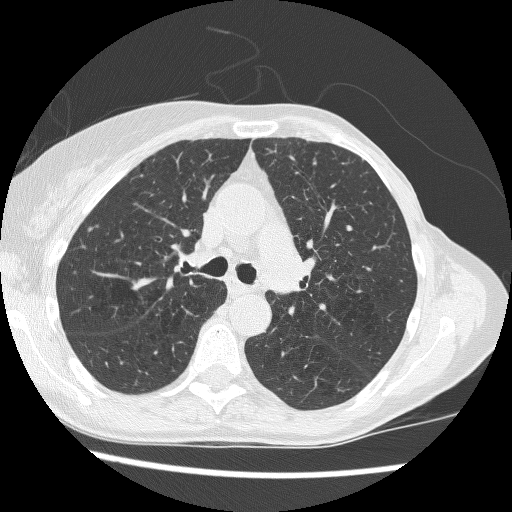
Axial chest CT slice 174 of 257 (counted from the lowest slice); tube voltage 120 kVp, convolution kernel BONE; slices 1.25 mm thick, image width 321 mm.
Pulmonary nodule at left=86, top=227, right=92, bottom=233 (box = that reader's outline on this slice), outlined by one of the four readers; longest diameter on this slice 5.3 mm. That reader's ratings, for the whole nodule: texture 5/5 (solid); margin 5/5 (circumscribed); sphericity 4/5; calcification absent; internal structure soft tissue; subtlety 3/5; malignancy likelihood 3/5. Scale key (1–5): texture non-solid→solid, margin indistinct→circumscribed, sphericity linear→round, subtlety extremely subtle→obvious, malignancy likelihood highly unlikely→highly suspicious of cancer. Box edges are in pixels from the top-left corner of the image.